Chest CT, axial plane, 120 kVp, kernel B. Slice 375/590 from the bottom of the scan; thickness 0.90 mm; image width 321 mm.
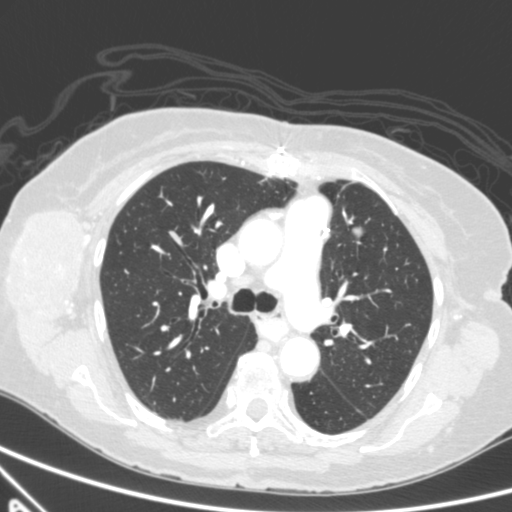
Pulmonary nodule outlined by all four readers; box left=351, top=226, right=364, bottom=239 (the union of the readers' outlines on this slice); longest diameter on this slice 6.8–9.0 mm across the four outlines. Ratings across the readers, for the whole nodule: texture 5/5 (solid) from all four readers; margin from 3/5 to 5/5 (circumscribed) across the four readers; sphericity from 3/5 (ovoid) to 4/5 across the four readers; calcification absent from all four readers; internal structure soft tissue, all four readers agreeing; subtlety rated between 4 and 5 out of 5 by the four readers; malignancy likelihood from 3/5 to 5/5 across the four readers. Scale key (1–5): texture non-solid→solid, margin indistinct→circumscribed, sphericity linear→round, subtlety extremely subtle→obvious, malignancy likelihood highly unlikely→highly suspicious of cancer. Box edges are in pixels from the top-left corner of the image.